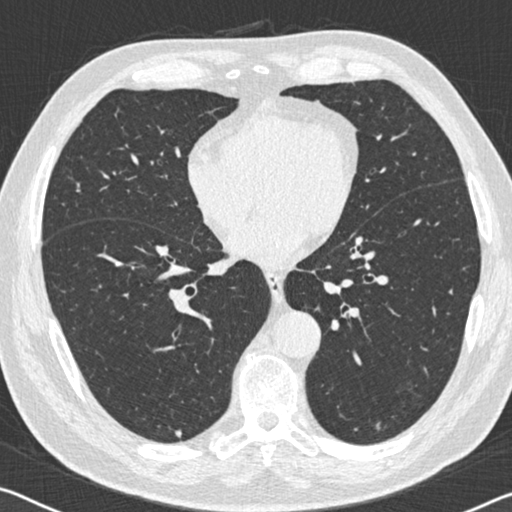
One axial slice (259 of 536, counting up from the lowest) of a chest CT acquired at 120 kVp with the B30f kernel; the image is 336 mm wide and the slice is 0.75 mm thick.
Two pulmonary nodules are outlined on this slice; from the image's left to its right: (1) Pulmonary nodule at left=174, top=429, right=183, bottom=439 (box = the union of the readers' outlines on this slice), outlined by three of the four readers; longest diameter on this slice 5.8 mm on average over the three outlines (4.7–6.8 mm). Ratings, by the readers' most common answer with dissent counted, for the whole nodule: texture 5/5 (solid) from all three readers; most readers (two of three) put margin at 4/5, others 3/5 (one); most readers (two of three) put sphericity at 3/5 (ovoid), others 4/5 (one); calcification absent by two of three readers, non-central calcification (one); internal structure soft tissue, all three readers agreeing; subtlety split among the readers: 3/5 (one), 4/5 (one), 5/5 (one); malignancy likelihood 2/5 by two of three readers; the rest gave 3/5 (one). (2) Pulmonary nodule outlined by three of the four readers; box left=375, top=421, right=381, bottom=431 (the union of the readers' outlines on this slice); the three outlines give a longest diameter on this slice between 2.9 and 6.9 mm. The readers' ratings, as ranges where they differ, for the whole nodule: texture 5/5 (solid) from all three readers; margin from 2/5 to 3/5 across the three readers; sphericity from 1/5 (linear) to 3/5 (ovoid) across the three readers; calcification absent, all three readers agreeing; internal structure soft tissue from all three readers; subtlety from 2/5 to 5/5 across the three readers; malignancy likelihood from 1/5 to 3/5 across the three readers. Scale key (1–5): texture non-solid→solid, margin indistinct→circumscribed, sphericity linear→round, subtlety extremely subtle→obvious, malignancy likelihood highly unlikely→highly suspicious of cancer. Box edges are in pixels from the top-left corner of the image.